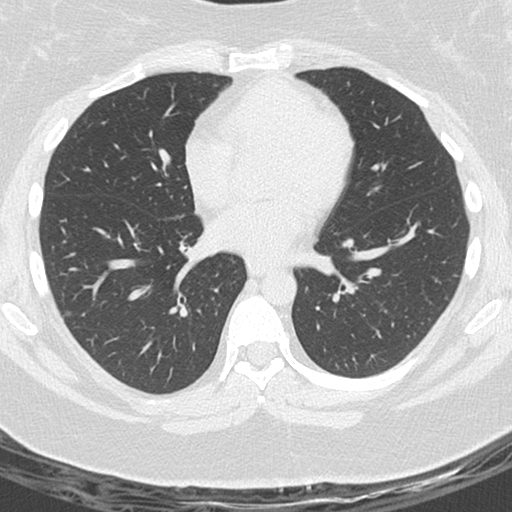
Axial slice 120 of 250 of a chest CT (slice 1 is the lowest), reconstructed with the B45f kernel at 120 kVp; 1.00 mm slice thickness and 290 mm image width.
Pulmonary nodule outlined by three of the four readers, two of them on this slice; box left=65, top=309, right=73, bottom=317 (the union of the readers' outlines on this slice); longest diameter on this slice 5.2 mm on average over the two outlines (5.1–5.3 mm). The readers' prevailing ratings and who disagreed, for the whole nodule: most readers (two of three) put texture at 5/5 (solid), others 4/5 (one); most readers (two of three) put margin at 4/5, others 3/5 (one); most readers (two of three) put sphericity at 4/5, others 5/5 (round) (one); calcification absent, all three readers agreeing; internal structure soft tissue, all three readers agreeing; subtlety split among the readers: 2/5 (one), 3/5 (one), 4/5 (one); most readers (two of three) put malignancy likelihood at 3/5, others 4/5 (one). Scale key (1–5): texture non-solid→solid, margin indistinct→circumscribed, sphericity linear→round, subtlety extremely subtle→obvious, malignancy likelihood highly unlikely→highly suspicious of cancer. Box edges are in pixels from the top-left corner of the image.